Chest CT, axial plane, 120 kVp, kernel BONE. Slice 181/298 from the bottom of the scan; thickness 1.25 mm; image width 368 mm.
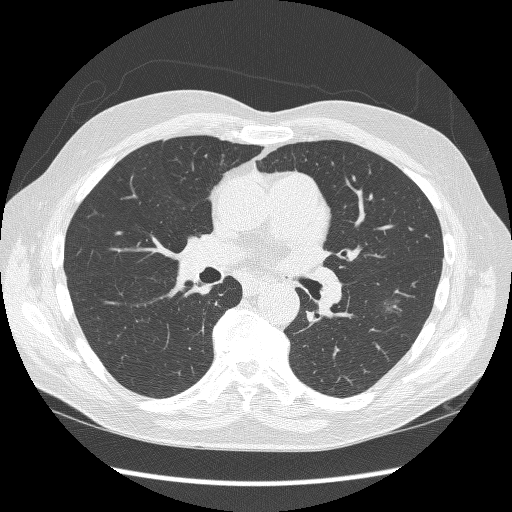
Pulmonary nodule at left=383, top=299, right=400, bottom=315 (box = the union of the readers' outlines on this slice), outlined by two of the four readers; longest diameter on this slice 14.4–14.8 mm across the two outlines. The readers' ratings, as ranges where they differ, for the whole nodule: texture 1/5 (non-solid), both readers agreeing; margin from 1/5 (indistinct) to 5/5 (circumscribed) across the two readers; sphericity from 2/5 to 3/5 (ovoid) across the two readers; calcification absent from both readers; internal structure soft tissue from both readers; subtlety rated between 3 and 4 out of 5 by the two readers; malignancy likelihood from 3/5 to 4/5 across the two readers. Scale key (1–5): texture non-solid→solid, margin indistinct→circumscribed, sphericity linear→round, subtlety extremely subtle→obvious, malignancy likelihood highly unlikely→highly suspicious of cancer. Box edges are in pixels from the top-left corner of the image.